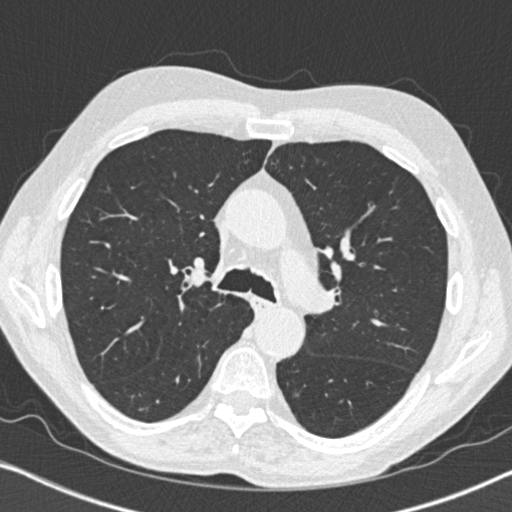
Axial chest CT slice 511 of 764 (counted from the lowest slice); tube voltage 120 kVp, convolution kernel B31f; slices 1.00 mm thick, image width 331 mm.
Pulmonary nodule at left=294, top=393, right=299, bottom=397 (box = the one reader's outline on this slice), outlined by all four readers, one of them on this slice; longest diameter on this slice 3.8 mm. The readers' ratings, as ranges where they differ, for the whole nodule: texture 5/5 (solid), all four readers agreeing; margin 5/5 (circumscribed) from all four readers; sphericity from 4/5 to 5/5 (round) across the four readers; calcification solid calcification from all four readers; internal structure soft tissue from all four readers; subtlety 5/5 from all four readers; malignancy likelihood 1/5, all four readers agreeing. Scale key (1–5): texture non-solid→solid, margin indistinct→circumscribed, sphericity linear→round, subtlety extremely subtle→obvious, malignancy likelihood highly unlikely→highly suspicious of cancer. Box edges are in pixels from the top-left corner of the image.